Axial chest CT slice 95 of 183 (counted from the lowest slice); tube voltage 120 kVp, convolution kernel B30f; slices 2.00 mm thick, image width 340 mm.
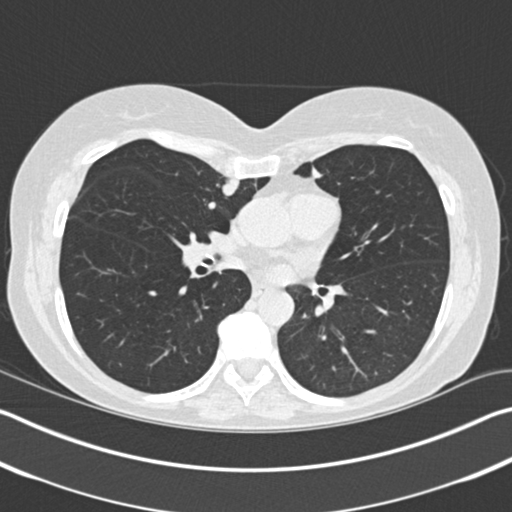
Two pulmonary nodules are outlined on this slice; from the image's left to its right: (1) Pulmonary nodule outlined by all four readers; box left=208, top=202, right=216, bottom=210 (the union of the readers' outlines on this slice); longest diameter on this slice 5.5 mm on average over the four outlines (4.5–6.3 mm). Ratings, by the readers' most common answer with dissent counted, for the whole nodule: texture 5/5 (solid) from all four readers; margin 5/5 (circumscribed) from all four readers; sphericity 5/5 (round) by two of four readers; the rest gave 3/5 (ovoid) (one), 4/5 (one); calcification absent, all four readers agreeing; internal structure soft tissue, all four readers agreeing; subtlety 3/5 by two of four readers; the rest gave 2/5 (one), 4/5 (one); malignancy likelihood 3/5 by three of four readers; the rest gave 2/5 (one). (2) Pulmonary nodule, outlined by all four readers. Box on this slice left=221, top=178, right=240, bottom=196, the union of the readers' outlines on this slice; longest diameter on this slice 13.3 mm on average over the four outlines (11.8–14.7 mm). The readers' prevailing ratings and who disagreed, for the whole nodule: texture 5/5 (solid), all four readers agreeing; margin 5/5 (circumscribed) by three of four readers; the rest gave 4/5 (one); most readers (three of four) put sphericity at 4/5, others 3/5 (ovoid) (one); calcification absent from all four readers; internal structure soft tissue from all four readers; most readers (three of four) put subtlety at 5/5, others 4/5 (one); malignancy likelihood 5/5 by two of four readers; the rest gave 3/5 (one), 4/5 (one). Scale key (1–5): texture non-solid→solid, margin indistinct→circumscribed, sphericity linear→round, subtlety extremely subtle→obvious, malignancy likelihood highly unlikely→highly suspicious of cancer. Box edges are in pixels from the top-left corner of the image.